One axial slice (230 of 300, counting up from the lowest) of a chest CT acquired at 120 kVp with the D kernel; the image is 311 mm wide and the slice is 1.00 mm thick.
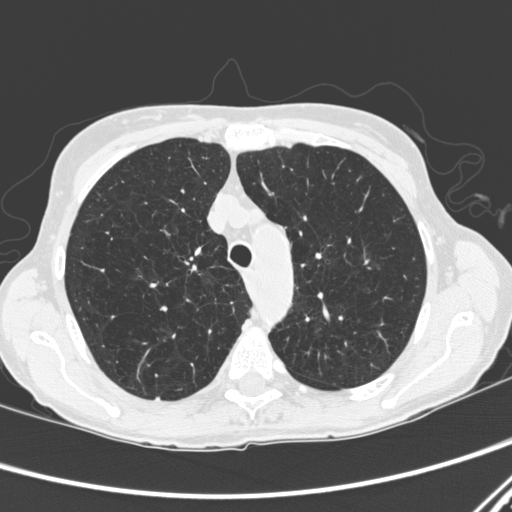
Pulmonary nodule, outlined by one of the four readers. Box on this slice left=156, top=397, right=160, bottom=400, that reader's outline on this slice; longest diameter on this slice 3.0 mm. That reader's ratings, for the whole nodule: texture 5/5 (solid); margin 5/5 (circumscribed); sphericity 4/5; calcification solid calcification; internal structure soft tissue; subtlety 5/5; malignancy likelihood 1/5. Scale key (1–5): texture non-solid→solid, margin indistinct→circumscribed, sphericity linear→round, subtlety extremely subtle→obvious, malignancy likelihood highly unlikely→highly suspicious of cancer. Box edges are in pixels from the top-left corner of the image.